Axial chest CT slice 40 of 119 (counted from the lowest slice); tube voltage 130 kVp, convolution kernel B31s; slices 3.00 mm thick, image width 333 mm.
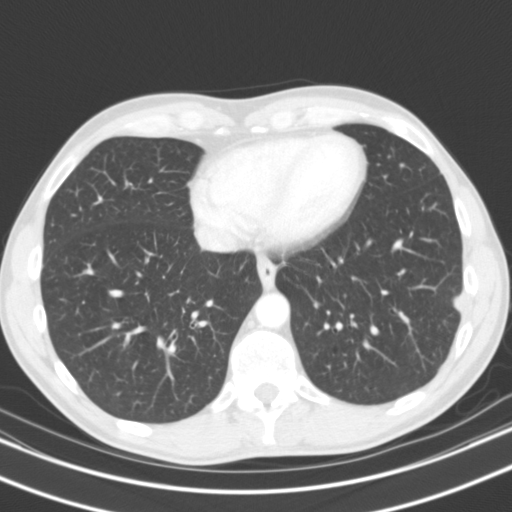
Pulmonary nodule outlined by all four readers; box left=452, top=293, right=464, bottom=312 (the union of the readers' outlines on this slice); median longest diameter on this slice 11.9 mm (readers' outlines 10.5–12.5 mm). Median ratings and the readers' spread, for the whole nodule: texture 4.5/5 at the median of four readers, spread 4/5 to 5/5 (solid); median margin 4/5 (readers ranged 2/5 to 4/5); median sphericity 3.5/5 (readers ranged 3/5 (ovoid) to 5/5 (round)); calcification absent, all four readers agreeing; internal structure soft tissue from all four readers; subtlety 5/5 at the median of four readers, spread 4–5; malignancy likelihood 3.5/5 at the median of four readers, spread 2–5. Scale key (1–5): texture non-solid→solid, margin indistinct→circumscribed, sphericity linear→round, subtlety extremely subtle→obvious, malignancy likelihood highly unlikely→highly suspicious of cancer. Box edges are in pixels from the top-left corner of the image.